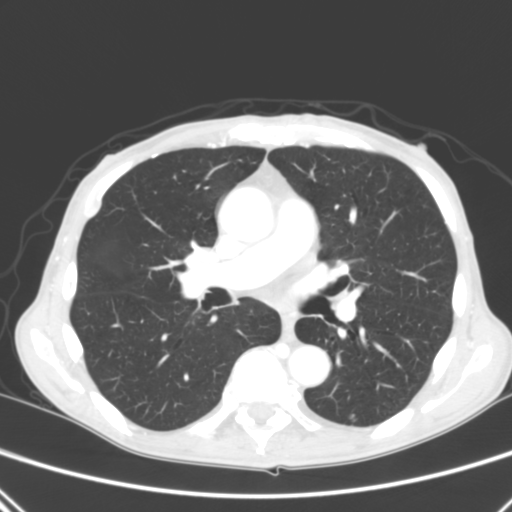
This is axial slice 158 of 290 (slice 1 is the lowest) of a chest CT; the image is 327 mm wide and the slice is 2.00 mm thick. Pulmonary nodule outlined by all four readers; box left=349, top=413, right=357, bottom=422 (the union of the readers' outlines on this slice); the four outlines give a longest diameter on this slice between 2.6 and 5.9 mm. Ratings across the readers, for the whole nodule: texture from 4/5 to 5/5 (solid) across the four readers; margin from 2/5 to 4/5 across the four readers; sphericity from 3/5 (ovoid) to 4/5 across the four readers; calcification absent, all four readers agreeing; internal structure soft tissue, all four readers agreeing; subtlety 4–5/5 (the readers disagree); malignancy likelihood 3–4/5 (the readers disagree). Scale key (1–5): texture non-solid→solid, margin indistinct→circumscribed, sphericity linear→round, subtlety extremely subtle→obvious, malignancy likelihood highly unlikely→highly suspicious of cancer. Box edges are in pixels from the top-left corner of the image.
Acquired at 120 kVp and reconstructed with the B kernel.